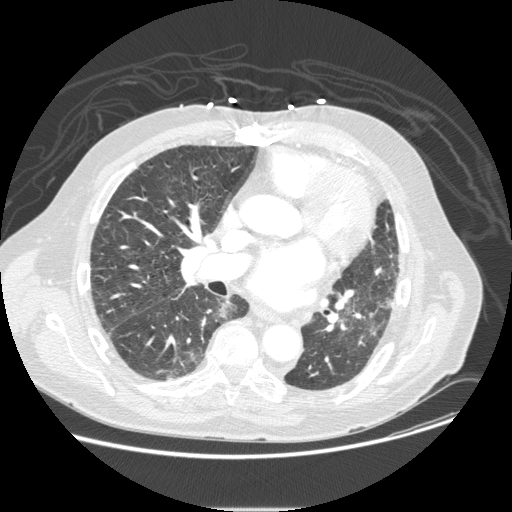
Axial slice 137 of 232 of a chest CT (slice 1 is the lowest), reconstructed with the STANDARD kernel at 120 kVp; 1.25 mm slice thickness and 400 mm image width.
Pulmonary nodule at left=217, top=300, right=237, bottom=320 (box = the union of the readers' outlines on this slice), outlined by three of the four readers; median longest diameter on this slice 16.3 mm (readers' outlines 12.9–17.1 mm). Ratings, median across the readers with their spread, for the whole nodule: texture 1/5 (non-solid) at the median of three readers, spread 1/5 (non-solid) to 2/5; margin 3/5 at the median of three readers, spread 2/5 to 3/5; median sphericity 3/5 (ovoid) (readers ranged 2/5 to 4/5); calcification absent, all three readers agreeing; internal structure soft tissue, all three readers agreeing; subtlety 4/5 at the median of three readers, spread 3–4; malignancy likelihood 4/5 at the median of three readers, spread 2–4. Scale key (1–5): texture non-solid→solid, margin indistinct→circumscribed, sphericity linear→round, subtlety extremely subtle→obvious, malignancy likelihood highly unlikely→highly suspicious of cancer. Box edges are in pixels from the top-left corner of the image.